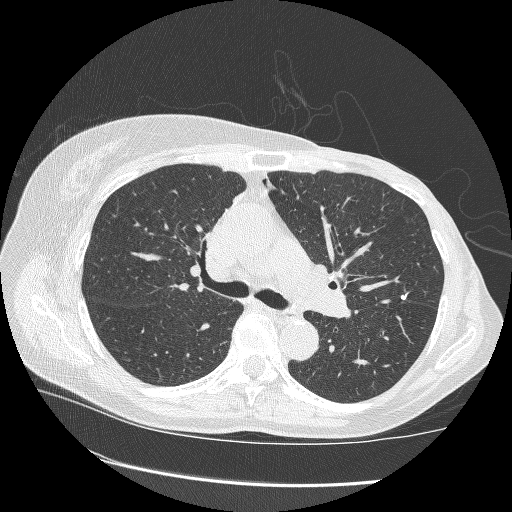
Slice 182/265 of a chest CT, counting up from the lowest; image width 340 mm, slice thickness 1.25 mm. Pulmonary nodule at left=399, top=294, right=407, bottom=302 (box = the union of the readers' outlines on this slice), outlined by all four readers, three of them on this slice; longest diameter on this slice 5.2 mm on average over the three outlines (4.3–5.9 mm). The readers' prevailing ratings and who disagreed, for the whole nodule: texture 5/5 (solid), all four readers agreeing; most readers (three of four) put margin at 5/5 (circumscribed), others 4/5 (one); sphericity 3/5 (ovoid) by two of four readers; the rest gave 4/5 (one), 5/5 (round) (one); calcification solid calcification by three of four readers, absent (one); internal structure soft tissue, all four readers agreeing; subtlety split among the readers: 4/5 (two), 5/5 (two); malignancy likelihood 1/5 by three of four readers; the rest gave 4/5 (one). Scale key (1–5): texture non-solid→solid, margin indistinct→circumscribed, sphericity linear→round, subtlety extremely subtle→obvious, malignancy likelihood highly unlikely→highly suspicious of cancer. Box edges are in pixels from the top-left corner of the image.
Acquired at 120 kVp and reconstructed with the BONE kernel.